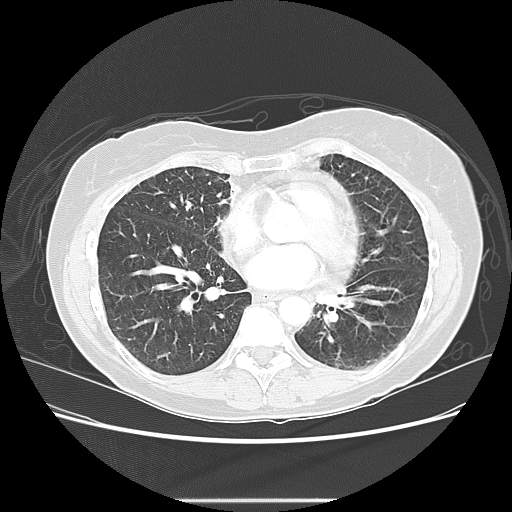
Chest CT, axial plane, 120 kVp, kernel LUNG. Slice 68/130 from the bottom of the scan; thickness 2.50 mm; image width 360 mm.
This slice carries no reader outline of a nodule 3 mm or larger.